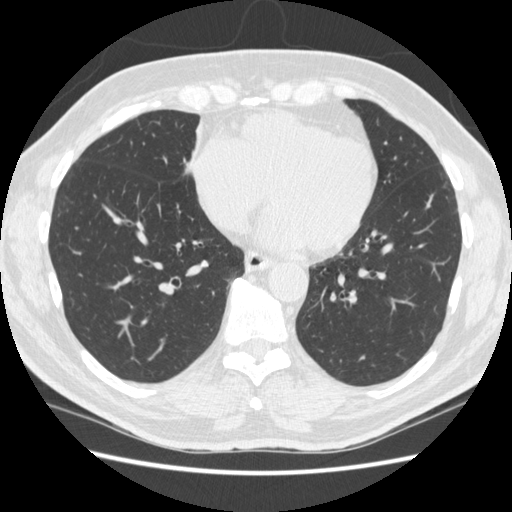
Axial chest CT slice 193 of 557 (counted from the lowest slice); tube voltage 120 kVp, convolution kernel STANDARD; slices 1.25 mm thick, image width 360 mm.
None of the four readers outlined a nodule of 3 mm or more on this slice.